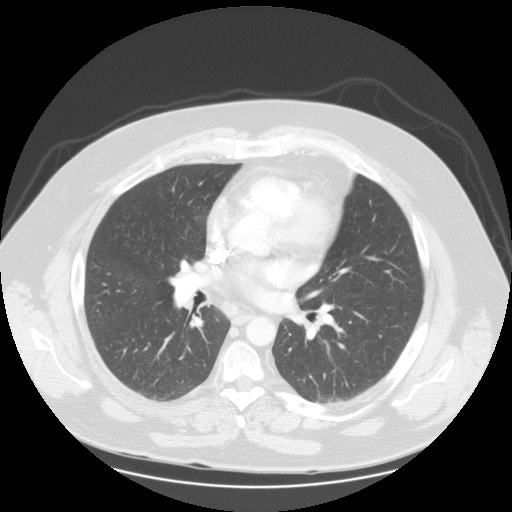
Chest CT, axial plane, 120 kVp, kernel STANDARD. Slice 82/133 from the bottom of the scan; thickness 2.50 mm; image width 440 mm.
None of the four readers outlined a nodule of 3 mm or more on this slice.